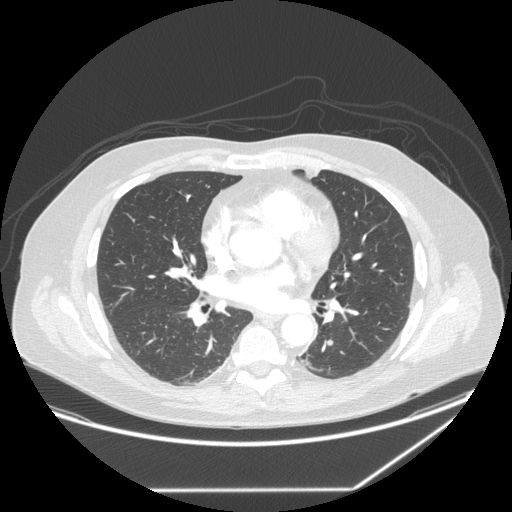
Slice 134/258 of a chest CT, counting up from the lowest; image width 440 mm, slice thickness 1.25 mm. Pulmonary nodule at left=325, top=339, right=333, bottom=346 (box = the union of the readers' outlines on this slice), outlined by three of the four readers; longest diameter on this slice 7.0 mm on average over the three outlines (6.2–8.1 mm). Ratings, by the readers' most common answer with dissent counted, for the whole nodule: texture 5/5 (solid), all three readers agreeing; margin 5/5 (circumscribed), all three readers agreeing; sphericity 5/5 (round), all three readers agreeing; calcification absent, all three readers agreeing; internal structure soft tissue, all three readers agreeing; subtlety split among the readers: 2/5 (one), 3/5 (one), 4/5 (one); most readers (two of three) put malignancy likelihood at 3/5, others 2/5 (one). Scale key (1–5): texture non-solid→solid, margin indistinct→circumscribed, sphericity linear→round, subtlety extremely subtle→obvious, malignancy likelihood highly unlikely→highly suspicious of cancer. Box edges are in pixels from the top-left corner of the image.
Tube voltage 120 kVp; convolution kernel STANDARD.